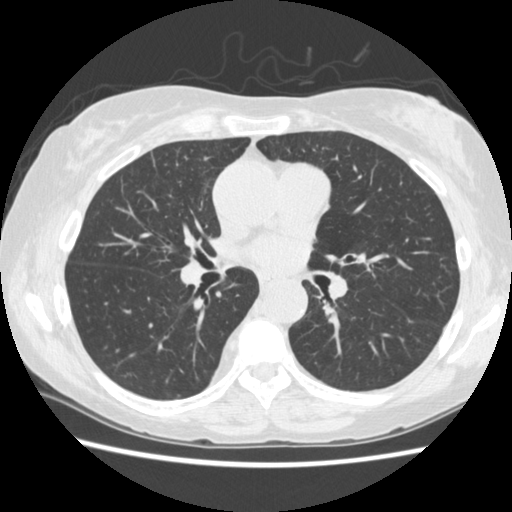
Axial chest CT slice 253 of 477 (counted from the lowest slice); 1.25 mm thick, image width 340 mm. Pulmonary nodule outlined by two of the four readers, one of them on this slice; box left=407, top=318, right=413, bottom=323 (the one reader's outline on this slice); longest diameter on this slice 5.2 mm. The readers' ratings, as ranges where they differ, for the whole nodule: texture 5/5 (solid), both readers agreeing; margin from 3/5 to 5/5 (circumscribed) across the two readers; sphericity from 2/5 to 3/5 (ovoid) across the two readers; calcification absent, both readers agreeing; internal structure soft tissue, both readers agreeing; subtlety rated between 1 and 3 out of 5 by the two readers; malignancy likelihood 2/5 from both readers. Scale key (1–5): texture non-solid→solid, margin indistinct→circumscribed, sphericity linear→round, subtlety extremely subtle→obvious, malignancy likelihood highly unlikely→highly suspicious of cancer. Box edges are in pixels from the top-left corner of the image.
Tube voltage 120 kVp; convolution kernel STANDARD.